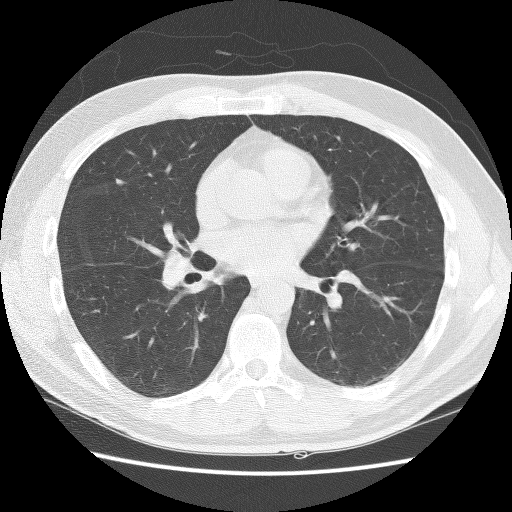
Axial chest CT slice 68 of 127 (counted from the lowest slice); 2.50 mm thick, image width 340 mm. Pulmonary nodule outlined by three of the four readers; box left=115, top=178, right=126, bottom=186 (the union of the readers' outlines on this slice); median longest diameter on this slice 6.9 mm (readers' outlines 5.9–7.2 mm). Median ratings and the readers' spread, for the whole nodule: texture 5/5 (solid) at the median of three readers, spread 4/5 to 5/5 (solid); median margin 4/5 (readers ranged 3/5 to 5/5 (circumscribed)); median sphericity 2/5 (readers ranged 2/5 to 4/5); calcification absent, all three readers agreeing; internal structure soft tissue, all three readers agreeing; median subtlety 3/5 (readers ranged 2–4); median malignancy likelihood 2/5 (readers ranged 1–2). Scale key (1–5): texture non-solid→solid, margin indistinct→circumscribed, sphericity linear→round, subtlety extremely subtle→obvious, malignancy likelihood highly unlikely→highly suspicious of cancer. Box edges are in pixels from the top-left corner of the image.
Scan settings: 140 kVp, BONE reconstruction kernel.